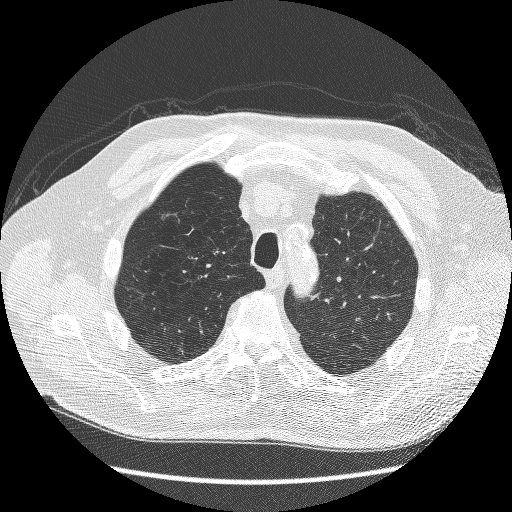
Slice 189/241 of a chest CT, counting up from the lowest; image width 360 mm, slice thickness 1.25 mm. Pulmonary nodule, outlined by one of the four readers. Box on this slice left=161, top=213, right=166, bottom=219, that reader's outline on this slice; longest diameter on this slice 5.5 mm. Ratings by that reader, for the whole nodule: texture 5/5 (solid); margin 3/5; sphericity 2/5; calcification absent; internal structure soft tissue; subtlety 2/5; malignancy likelihood 1/5. Scale key (1–5): texture non-solid→solid, margin indistinct→circumscribed, sphericity linear→round, subtlety extremely subtle→obvious, malignancy likelihood highly unlikely→highly suspicious of cancer. Box edges are in pixels from the top-left corner of the image.
Scan settings: 120 kVp, BONE reconstruction kernel.